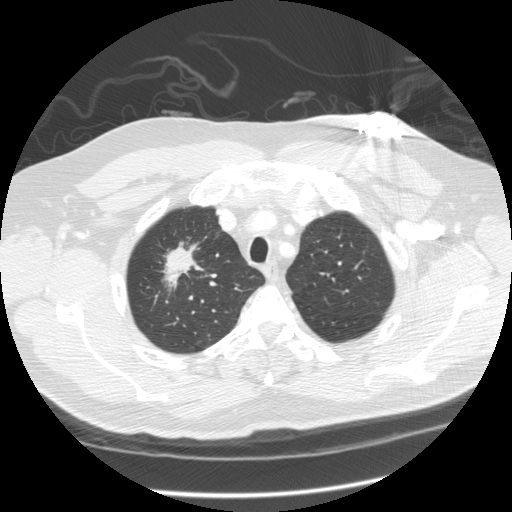
This is axial slice 256 of 305 (slice 1 is the lowest) of a chest CT; the image is 375 mm wide and the slice is 1.25 mm thick. Pulmonary nodule, outlined by three of the four readers. Box on this slice left=161, top=241, right=205, bottom=292, the union of the readers' outlines on this slice; the three outlines give a longest diameter on this slice between 38.1 and 42.7 mm. Ratings across the readers, for the whole nodule: texture from 3/5 (part-solid) to 5/5 (solid) across the three readers; margin from 1/5 (indistinct) to 4/5 across the three readers; sphericity from 2/5 to 3/5 (ovoid) across the three readers; calcification absent from all three readers; internal structure soft tissue, all three readers agreeing; subtlety 5/5 from all three readers; malignancy likelihood 5/5, all three readers agreeing. Scale key (1–5): texture non-solid→solid, margin indistinct→circumscribed, sphericity linear→round, subtlety extremely subtle→obvious, malignancy likelihood highly unlikely→highly suspicious of cancer. Box edges are in pixels from the top-left corner of the image.
Tube voltage 120 kVp; convolution kernel STANDARD.